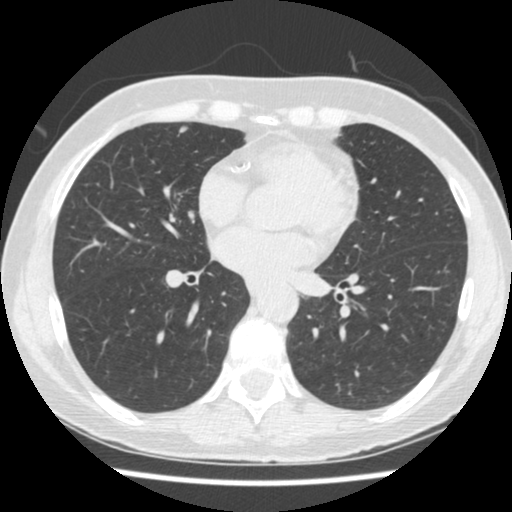
One axial slice (218 of 481, counting up from the lowest) of a chest CT acquired at 120 kVp with the STANDARD kernel; the image is 310 mm wide and the slice is 1.25 mm thick.
Pulmonary nodule, outlined by all four readers. Box on this slice left=178, top=126, right=187, bottom=133, the union of the readers' outlines on this slice; longest diameter on this slice 4.4–6.5 mm across the four outlines. Ratings across the readers, for the whole nodule: texture from 4/5 to 5/5 (solid) across the four readers; margin from 4/5 to 5/5 (circumscribed) across the four readers; sphericity from 3/5 (ovoid) to 5/5 (round) across the four readers; calcification absent from all four readers; internal structure soft tissue from all four readers; subtlety 3–5/5 (the readers disagree); malignancy likelihood from 2/5 to 3/5 across the four readers. Scale key (1–5): texture non-solid→solid, margin indistinct→circumscribed, sphericity linear→round, subtlety extremely subtle→obvious, malignancy likelihood highly unlikely→highly suspicious of cancer. Box edges are in pixels from the top-left corner of the image.